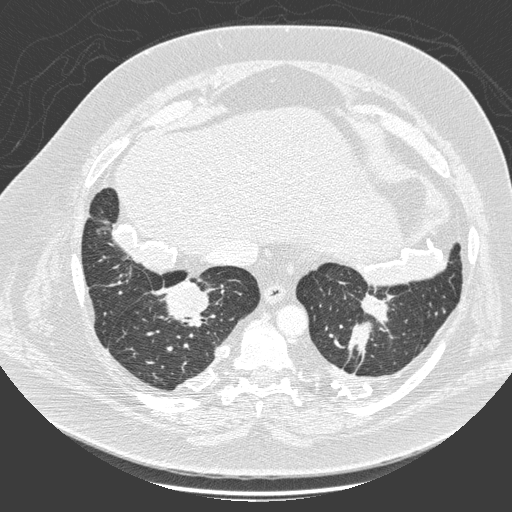
Axial chest CT slice 64 of 280 (counted from the lowest slice); tube voltage 140 kVp, convolution kernel D; slices 1.00 mm thick, image width 410 mm.
Pulmonary nodule, outlined by one of the four readers. Box on this slice left=165, top=282, right=208, bottom=322, that reader's outline on this slice; longest diameter on this slice 36.0 mm. Ratings by that reader, for the whole nodule: texture 5/5 (solid); margin 4/5; sphericity 5/5 (round); calcification non-central calcification; internal structure soft tissue; subtlety 5/5; malignancy likelihood 5/5. Scale key (1–5): texture non-solid→solid, margin indistinct→circumscribed, sphericity linear→round, subtlety extremely subtle→obvious, malignancy likelihood highly unlikely→highly suspicious of cancer. Box edges are in pixels from the top-left corner of the image.